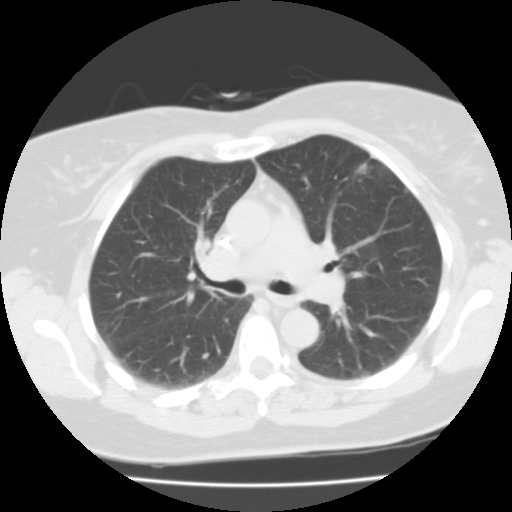
Slice 50/87 of a chest CT, counting up from the lowest; image width 333 mm, slice thickness 3.00 mm. Pulmonary nodule outlined by all four readers, three of them on this slice; box left=356, top=163, right=367, bottom=175 (the union of the readers' outlines on this slice); longest diameter on this slice 5.5–9.7 mm across the three outlines. Ratings across the readers, for the whole nodule: texture from 4/5 to 5/5 (solid) across the four readers; margin from 2/5 to 4/5 across the four readers; sphericity from 3/5 (ovoid) to 5/5 (round) across the four readers; calcification absent, all four readers agreeing; internal structure soft tissue, all four readers agreeing; subtlety rated between 4 and 5 out of 5 by the four readers; malignancy likelihood 3–5/5 (the readers disagree). Scale key (1–5): texture non-solid→solid, margin indistinct→circumscribed, sphericity linear→round, subtlety extremely subtle→obvious, malignancy likelihood highly unlikely→highly suspicious of cancer. Box edges are in pixels from the top-left corner of the image.
Scan settings: 135 kVp, FC01 reconstruction kernel.